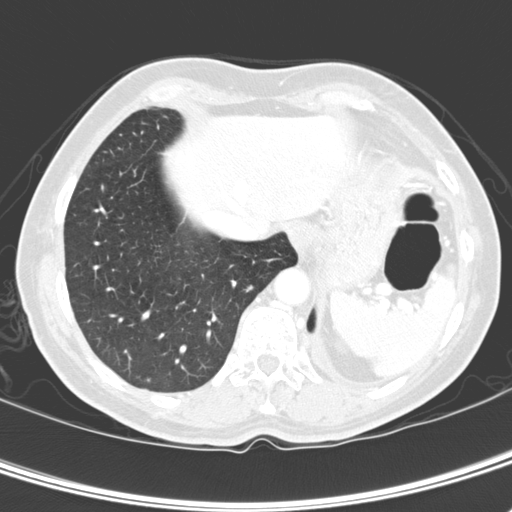
Axial chest CT slice 47 of 280 (counted from the lowest slice); tube voltage 120 kVp, convolution kernel D; slices 2.00 mm thick, image width 314 mm.
Pulmonary nodule outlined by three of the four readers; box left=146, top=376, right=152, bottom=383 (the union of the readers' outlines on this slice); the three outlines give a longest diameter on this slice between 1.4 and 4.8 mm. Ratings across the readers, for the whole nodule: texture from 4/5 to 5/5 (solid) across the three readers; margin from 4/5 to 5/5 (circumscribed) across the three readers; sphericity from 4/5 to 5/5 (round) across the three readers; calcification absent, all three readers agreeing; internal structure soft tissue from all three readers; subtlety rated between 1 and 4 out of 5 by the three readers; malignancy likelihood 2–3/5 (the readers disagree). Scale key (1–5): texture non-solid→solid, margin indistinct→circumscribed, sphericity linear→round, subtlety extremely subtle→obvious, malignancy likelihood highly unlikely→highly suspicious of cancer. Box edges are in pixels from the top-left corner of the image.